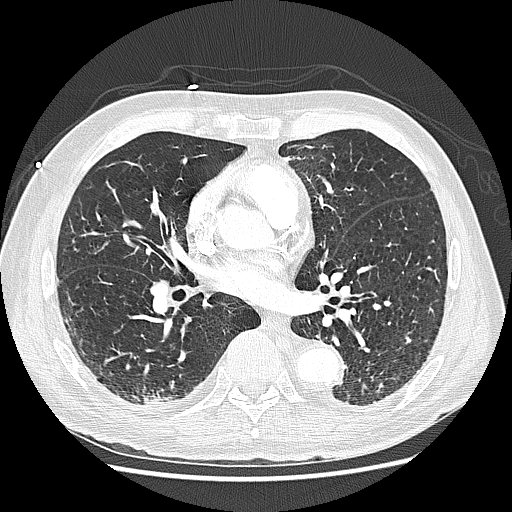
Axial slice 125 of 242 of a chest CT (slice 1 is the lowest), reconstructed with the LUNG kernel at 120 kVp; 1.25 mm slice thickness and 360 mm image width.
No nodule 3 mm or larger was outlined here by any reader.